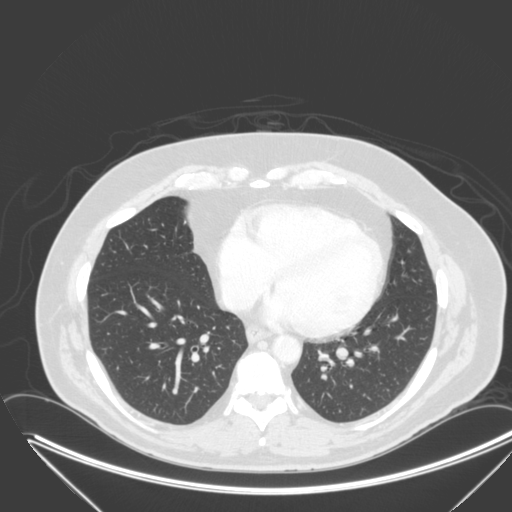
Chest CT, axial plane, 120 kVp, kernel B. Slice 119/315 from the bottom of the scan; thickness 2.00 mm; image width 425 mm.
Pulmonary nodule outlined by all four readers; box left=334, top=346, right=349, bottom=361 (the union of the readers' outlines on this slice); the four outlines give a longest diameter on this slice between 11.1 and 13.4 mm. The readers' ratings, as ranges where they differ, for the whole nodule: texture from 4/5 to 5/5 (solid) across the four readers; margin from 4/5 to 5/5 (circumscribed) across the four readers; sphericity from 4/5 to 5/5 (round) across the four readers; calcification absent, all four readers agreeing; internal structure soft tissue from all four readers; subtlety 3–5/5 (the readers disagree); malignancy likelihood from 3/5 to 5/5 across the four readers. Scale key (1–5): texture non-solid→solid, margin indistinct→circumscribed, sphericity linear→round, subtlety extremely subtle→obvious, malignancy likelihood highly unlikely→highly suspicious of cancer. Box edges are in pixels from the top-left corner of the image.